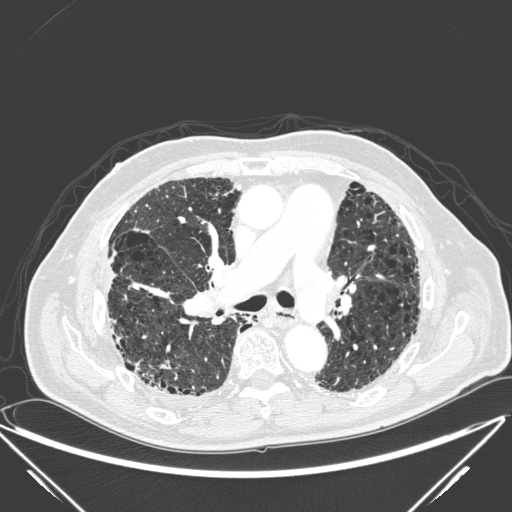
Axial chest CT slice 136 of 278 (counted from the lowest slice); tube voltage 120 kVp, convolution kernel D; slices 1.00 mm thick, image width 416 mm.
Pulmonary nodule outlined by all four readers, three of them on this slice; box left=159, top=360, right=172, bottom=370 (the union of the readers' outlines on this slice); longest diameter on this slice 10.3 mm on average over the three outlines (8.6–11.3 mm). Ratings, by the readers' most common answer with dissent counted, for the whole nodule: texture 5/5 (solid) from all four readers; margin split among the readers: 1/5 (indistinct) (one), 2/5 (one), 3/5 (one), 5/5 (circumscribed) (one); most readers (three of four) put sphericity at 2/5, others 5/5 (round) (one); calcification absent, all four readers agreeing; internal structure soft tissue from all four readers; subtlety split among the readers: 4/5 (two), 5/5 (two); malignancy likelihood 5/5 by two of four readers; the rest gave 3/5 (one), 4/5 (one). Scale key (1–5): texture non-solid→solid, margin indistinct→circumscribed, sphericity linear→round, subtlety extremely subtle→obvious, malignancy likelihood highly unlikely→highly suspicious of cancer. Box edges are in pixels from the top-left corner of the image.